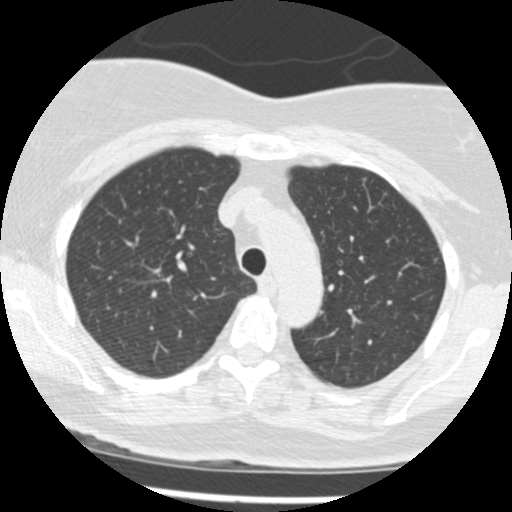
Axial chest CT slice 337 of 433 (counted from the lowest slice); tube voltage 120 kVp, convolution kernel STANDARD; slices 1.25 mm thick, image width 280 mm.
Pulmonary nodule outlined by one of the four readers; box left=362, top=178, right=366, bottom=181 (that reader's outline on this slice); longest diameter on this slice 2.7 mm. That reader's ratings, for the whole nodule: texture 5/5 (solid); margin 5/5 (circumscribed); sphericity 4/5; calcification solid calcification; internal structure soft tissue; subtlety 5/5; malignancy likelihood 3/5. Scale key (1–5): texture non-solid→solid, margin indistinct→circumscribed, sphericity linear→round, subtlety extremely subtle→obvious, malignancy likelihood highly unlikely→highly suspicious of cancer. Box edges are in pixels from the top-left corner of the image.